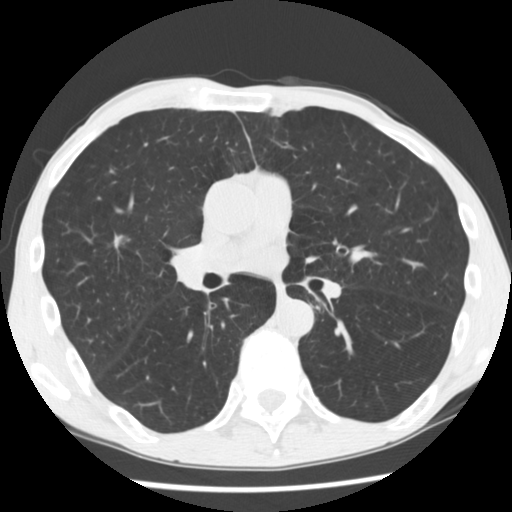
Chest CT, axial plane, 120 kVp, kernel STANDARD. Slice 152/292 from the bottom of the scan; thickness 2.50 mm; image width 330 mm.
Pulmonary nodule at left=108, top=233, right=130, bottom=253 (box = the one reader's outline on this slice), outlined three times (the source holds two more outlines, not used), one of them on this slice; longest diameter on this slice 15.1 mm. The readers' prevailing ratings and who disagreed, for the whole nodule: texture 5/5 (solid), all three readers agreeing; margin split among the readers: 2/5 (one), 3/5 (one), 4/5 (one); sphericity split among the readers: 2/5 (one), 3/5 (ovoid) (one), 4/5 (one); calcification absent from all three readers; internal structure soft tissue, all three readers agreeing; most readers (two of three) put subtlety at 4/5, others 5/5 (one); most readers (two of three) put malignancy likelihood at 5/5, others 3/5 (one). Scale key (1–5): texture non-solid→solid, margin indistinct→circumscribed, sphericity linear→round, subtlety extremely subtle→obvious, malignancy likelihood highly unlikely→highly suspicious of cancer. Box edges are in pixels from the top-left corner of the image.